Axial chest CT slice 61 of 113 (counted from the lowest slice); tube voltage 120 kVp, convolution kernel STANDARD; slices 2.50 mm thick, image width 360 mm.
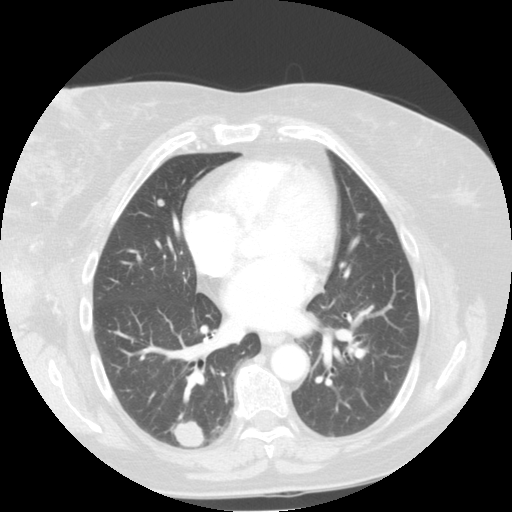
Two pulmonary nodules are outlined on this slice; from the image's left to its right: (1) Pulmonary nodule at left=157, top=199, right=165, bottom=207 (box = the union of the readers' outlines on this slice), outlined by all four readers; longest diameter on this slice 6.0–7.0 mm across the four outlines. The readers' ratings, as ranges where they differ, for the whole nodule: texture 5/5 (solid), all four readers agreeing; margin from 4/5 to 5/5 (circumscribed) across the four readers; sphericity from 3/5 (ovoid) to 5/5 (round) across the four readers; calcification absent from all four readers; internal structure soft tissue, all four readers agreeing; subtlety from 3/5 to 4/5 across the four readers; malignancy likelihood rated between 2 and 3 out of 5 by the four readers. (2) Pulmonary nodule outlined by all four readers; box left=173, top=419, right=205, bottom=447 (the union of the readers' outlines on this slice); longest diameter on this slice 23.4 mm on average over the four outlines (23.0–24.0 mm). Ratings, by the readers' most common answer with dissent counted, for the whole nodule: texture 5/5 (solid), all four readers agreeing; most readers (three of four) put margin at 4/5, others 5/5 (circumscribed) (one); sphericity 5/5 (round) by two of four readers; the rest gave 3/5 (ovoid) (one), 4/5 (one); calcification absent from all four readers; internal structure soft tissue, all four readers agreeing; subtlety 5/5, all four readers agreeing; malignancy likelihood 4/5 by two of four readers; the rest gave 2/5 (one), 5/5 (one). Scale key (1–5): texture non-solid→solid, margin indistinct→circumscribed, sphericity linear→round, subtlety extremely subtle→obvious, malignancy likelihood highly unlikely→highly suspicious of cancer. Box edges are in pixels from the top-left corner of the image.